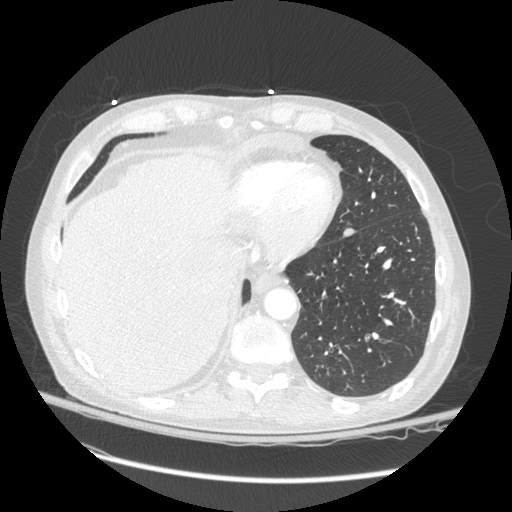
Axial chest CT slice 85 of 272 (counted from the lowest slice); tube voltage 120 kVp, convolution kernel STANDARD; slices 1.25 mm thick, image width 380 mm.
Pulmonary nodule outlined by all four readers; box left=343, top=228, right=356, bottom=239 (the union of the readers' outlines on this slice); median longest diameter on this slice 10.6 mm (readers' outlines 9.6–10.7 mm). Ratings, median across the readers with their spread, for the whole nodule: texture 5/5 (solid) from all four readers; margin 5/5 (circumscribed), all four readers agreeing; sphericity 3/5 (ovoid) at the median of four readers, spread 3/5 (ovoid) to 5/5 (round); calcification absent from all four readers; internal structure soft tissue, all four readers agreeing; subtlety 3/5 from all four readers; median malignancy likelihood 2/5 (readers ranged 1–3). Scale key (1–5): texture non-solid→solid, margin indistinct→circumscribed, sphericity linear→round, subtlety extremely subtle→obvious, malignancy likelihood highly unlikely→highly suspicious of cancer. Box edges are in pixels from the top-left corner of the image.